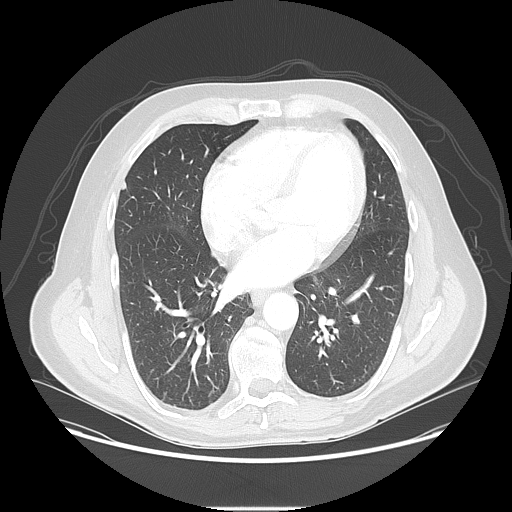
Axial chest CT slice 47 of 117 (counted from the lowest slice); tube voltage 120 kVp, convolution kernel LUNG; slices 2.50 mm thick, image width 420 mm.
Pulmonary nodule, outlined by one of the four readers. Box on this slice left=121, top=182, right=127, bottom=190, that reader's outline on this slice; longest diameter on this slice 7.3 mm. Ratings by that reader, for the whole nodule: texture 5/5 (solid); margin 5/5 (circumscribed); sphericity 4/5; calcification absent; internal structure soft tissue; subtlety 3/5; malignancy likelihood 2/5. Scale key (1–5): texture non-solid→solid, margin indistinct→circumscribed, sphericity linear→round, subtlety extremely subtle→obvious, malignancy likelihood highly unlikely→highly suspicious of cancer. Box edges are in pixels from the top-left corner of the image.